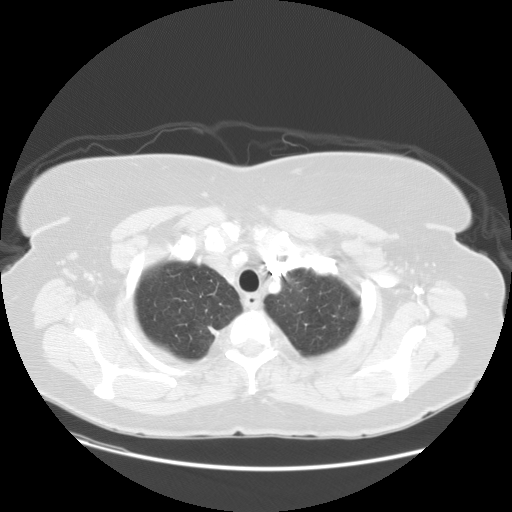
One axial slice (114 of 133, counting up from the lowest) of a chest CT acquired at 120 kVp with the STANDARD kernel; the image is 400 mm wide and the slice is 2.50 mm thick.
Pulmonary nodule outlined by all four readers, two of them on this slice; box left=208, top=326, right=217, bottom=335 (the union of the readers' outlines on this slice); longest diameter on this slice 7.8 mm on average over the two outlines (6.7–8.9 mm). The readers' prevailing ratings and who disagreed, for the whole nodule: texture 5/5 (solid) by two of four readers; the rest gave 3/5 (part-solid) (one), 4/5 (one); most readers (three of four) put margin at 3/5, others 1/5 (indistinct) (one); sphericity 3/5 (ovoid) by two of four readers; the rest gave 2/5 (one), 4/5 (one); calcification absent from all four readers; internal structure soft tissue from all four readers; subtlety 5/5, all four readers agreeing; malignancy likelihood 5/5 by three of four readers; the rest gave 3/5 (one). Scale key (1–5): texture non-solid→solid, margin indistinct→circumscribed, sphericity linear→round, subtlety extremely subtle→obvious, malignancy likelihood highly unlikely→highly suspicious of cancer. Box edges are in pixels from the top-left corner of the image.